Axial chest CT slice 122 of 375 (counted from the lowest slice); tube voltage 120 kVp, convolution kernel B45f; slices 1.00 mm thick, image width 300 mm.
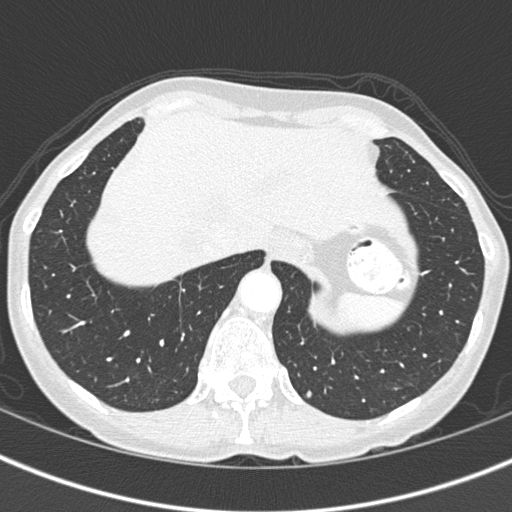
Pulmonary nodule at left=306, top=390, right=312, bottom=398 (box = that reader's outline on this slice), outlined by one of the four readers; longest diameter on this slice 5.2 mm. That reader's ratings, for the whole nodule: texture 4/5; margin 5/5 (circumscribed); sphericity 3/5 (ovoid); calcification absent; internal structure soft tissue; subtlety 4/5; malignancy likelihood 3/5. Scale key (1–5): texture non-solid→solid, margin indistinct→circumscribed, sphericity linear→round, subtlety extremely subtle→obvious, malignancy likelihood highly unlikely→highly suspicious of cancer. Box edges are in pixels from the top-left corner of the image.